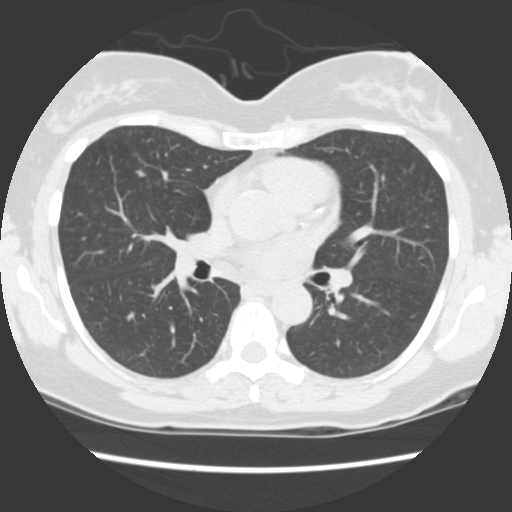
One axial slice (71 of 140, counting up from the lowest) of a chest CT acquired at 120 kVp with the STANDARD kernel; the image is 310 mm wide and the slice is 2.50 mm thick.
Pulmonary nodule at left=133, top=170, right=146, bottom=178 (box = the union of the readers' outlines on this slice), outlined by two of the four readers; median longest diameter on this slice 7.5 mm (readers' outlines 6.5–8.4 mm). Median ratings and the readers' spread, for the whole nodule: texture 5/5 (solid), both readers agreeing; margin 3.5/5 at the median of two readers, spread 3/5 to 4/5; sphericity 3.5/5 at the median of two readers, spread 3/5 (ovoid) to 4/5; calcification absent, both readers agreeing; internal structure soft tissue from both readers; median subtlety 3/5 (readers ranged 2–4); malignancy likelihood 3.5/5 at the median of two readers, spread 3–4. Scale key (1–5): texture non-solid→solid, margin indistinct→circumscribed, sphericity linear→round, subtlety extremely subtle→obvious, malignancy likelihood highly unlikely→highly suspicious of cancer. Box edges are in pixels from the top-left corner of the image.